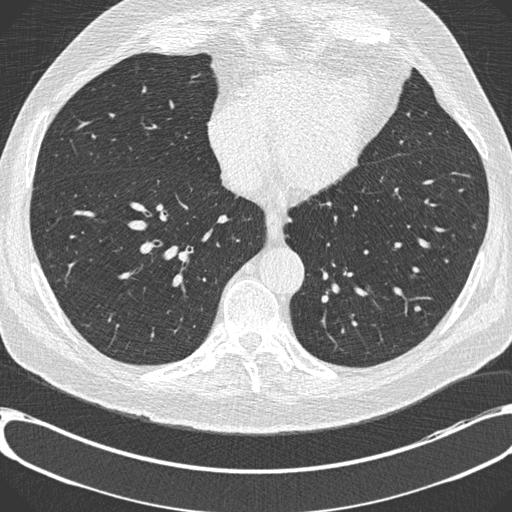
Slice 292/730 of a chest CT, counting up from the lowest; image width 374 mm, slice thickness 0.60 mm. Pulmonary nodule at left=414, top=306, right=420, bottom=311 (box = that reader's outline on this slice), outlined by one of the four readers; longest diameter on this slice 5.3 mm. Ratings by that reader, for the whole nodule: texture 5/5 (solid); margin 5/5 (circumscribed); sphericity 5/5 (round); calcification absent; internal structure soft tissue; subtlety 3/5; malignancy likelihood 2/5. Scale key (1–5): texture non-solid→solid, margin indistinct→circumscribed, sphericity linear→round, subtlety extremely subtle→obvious, malignancy likelihood highly unlikely→highly suspicious of cancer. Box edges are in pixels from the top-left corner of the image.
Tube voltage 120 kVp; convolution kernel B30f.